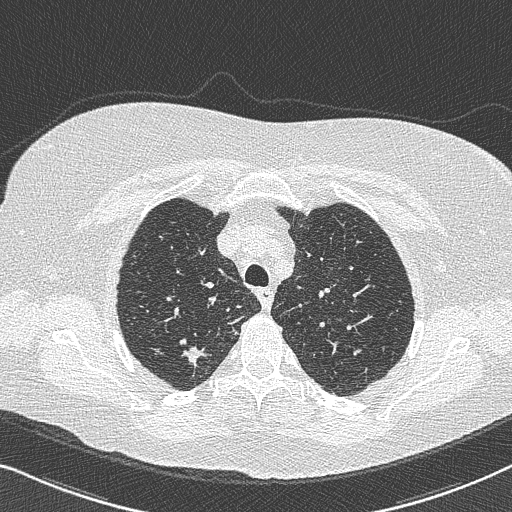
Slice 584/733 of a chest CT, counting up from the lowest; image width 326 mm, slice thickness 0.60 mm. Pulmonary nodule, outlined by all four readers. Box on this slice left=180, top=344, right=212, bottom=368, the union of the readers' outlines on this slice; longest diameter on this slice 16.7 mm on average over the four outlines (14.4–19.8 mm). The readers' prevailing ratings and who disagreed, for the whole nodule: texture 5/5 (solid) by three of four readers; the rest gave 4/5 (one); margin 3/5 by two of four readers; the rest gave 1/5 (indistinct) (one), 4/5 (one); sphericity 3/5 (ovoid) by two of four readers; the rest gave 2/5 (one), 5/5 (round) (one); calcification absent, all four readers agreeing; internal structure soft tissue from all four readers; subtlety 5/5 by three of four readers; the rest gave 4/5 (one); most readers (three of four) put malignancy likelihood at 4/5, others 5/5 (one). Scale key (1–5): texture non-solid→solid, margin indistinct→circumscribed, sphericity linear→round, subtlety extremely subtle→obvious, malignancy likelihood highly unlikely→highly suspicious of cancer. Box edges are in pixels from the top-left corner of the image.
Scan settings: 120 kVp, B50f reconstruction kernel.